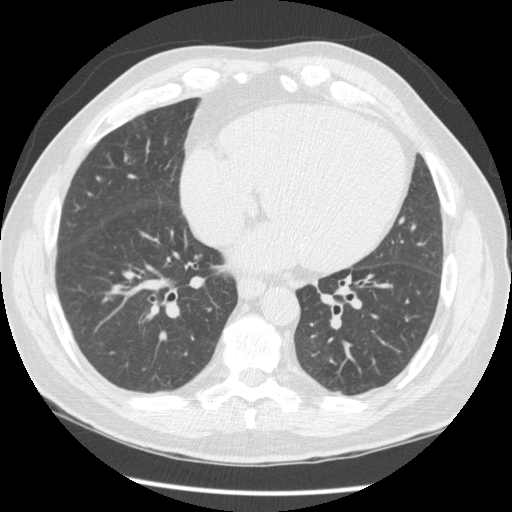
Axial slice 70 of 163 of a chest CT (slice 1 is the lowest), reconstructed with the STANDARD kernel at 120 kVp; 2.50 mm slice thickness and 360 mm image width.
No nodule of 3 mm or larger was outlined by any of the four readers on this slice.